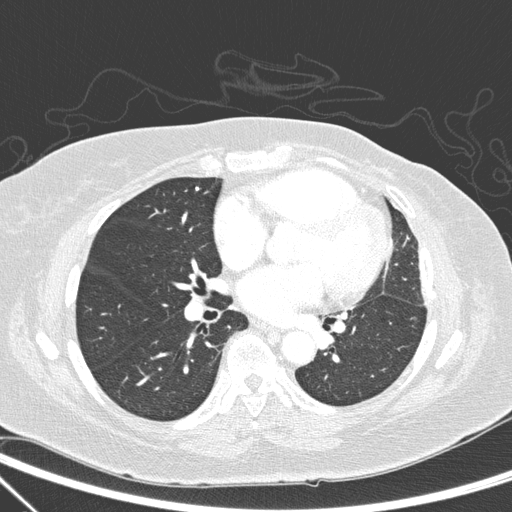
Axial slice 138 of 266 of a chest CT (slice 1 is the lowest), reconstructed with the D kernel at 120 kVp; 1.00 mm slice thickness and 342 mm image width.
No nodule 3 mm or larger was outlined here by any reader.